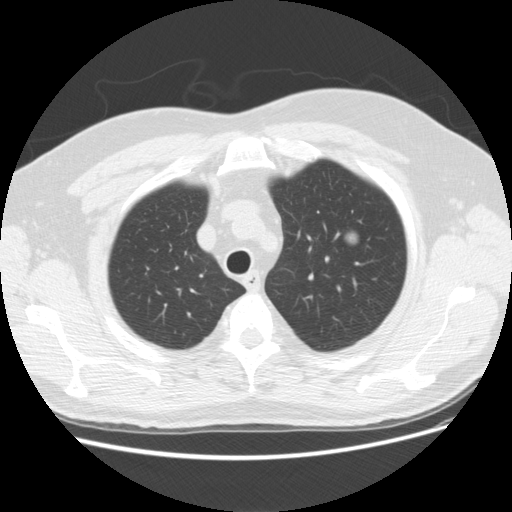
This is axial slice 123 of 158 (slice 1 is the lowest) of a chest CT; the image is 370 mm wide and the slice is 2.50 mm thick. Pulmonary nodule outlined by all four readers; box left=343, top=231, right=360, bottom=249 (the union of the readers' outlines on this slice); longest diameter on this slice 9.2 mm on average over the four outlines (5.6–13.7 mm). The readers' prevailing ratings and who disagreed, for the whole nodule: texture 5/5 (solid), all four readers agreeing; margin 5/5 (circumscribed), all four readers agreeing; sphericity 5/5 (round) by three of four readers; the rest gave 4/5 (one); calcification absent, all four readers agreeing; internal structure soft tissue, all four readers agreeing; subtlety 5/5 from all four readers; malignancy likelihood 4/5 by two of four readers; the rest gave 2/5 (one), 5/5 (one). Scale key (1–5): texture non-solid→solid, margin indistinct→circumscribed, sphericity linear→round, subtlety extremely subtle→obvious, malignancy likelihood highly unlikely→highly suspicious of cancer. Box edges are in pixels from the top-left corner of the image.
Tube voltage 120 kVp; convolution kernel STANDARD.